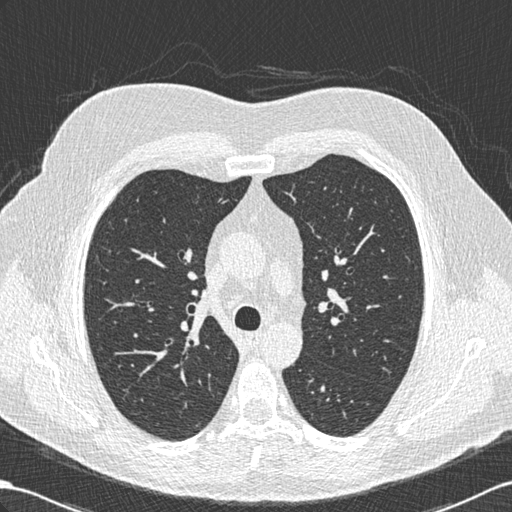
This is axial slice 413 of 636 (slice 1 is the lowest) of a chest CT; the image is 353 mm wide and the slice is 0.60 mm thick. The readers outlined no nodule of 3 mm or more on this slice.
Scan settings: 120 kVp, B30f reconstruction kernel.